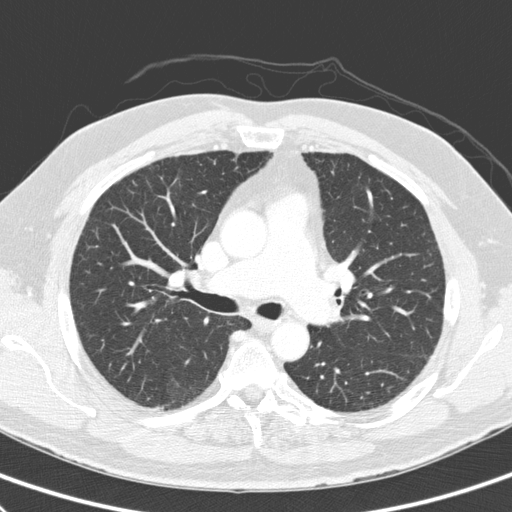
Axial slice 184 of 300 of a chest CT (slice 1 is the lowest), reconstructed with the D kernel at 120 kVp; 2.00 mm slice thickness and 339 mm image width.
No nodule 3 mm or larger was outlined here by any reader.